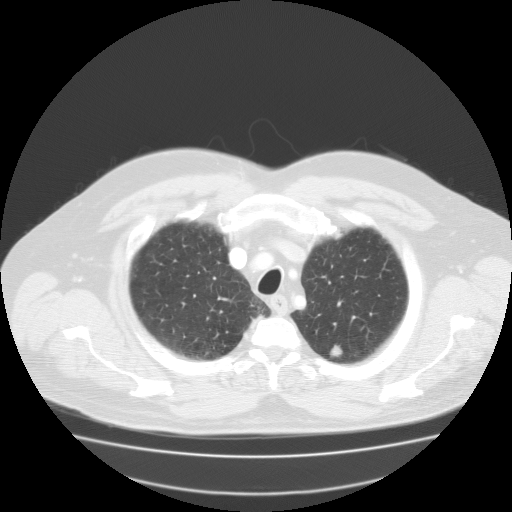
Slice 102/124 of a chest CT, counting up from the lowest; image width 437 mm, slice thickness 3.00 mm. Pulmonary nodule outlined by all four readers; box left=329, top=344, right=343, bottom=358 (the union of the readers' outlines on this slice); median longest diameter on this slice 11.4 mm (readers' outlines 11.1–12.8 mm). Ratings, median across the readers with their spread, for the whole nodule: texture 5/5 (solid) from all four readers; median margin 4.5/5 (readers ranged 4/5 to 5/5 (circumscribed)); sphericity 4/5 at the median of four readers, spread 3/5 (ovoid) to 5/5 (round); calcification absent, all four readers agreeing; internal structure soft tissue, all four readers agreeing; subtlety 4.5/5 at the median of four readers, spread 4–5; median malignancy likelihood 3.5/5 (readers ranged 3–4). Scale key (1–5): texture non-solid→solid, margin indistinct→circumscribed, sphericity linear→round, subtlety extremely subtle→obvious, malignancy likelihood highly unlikely→highly suspicious of cancer. Box edges are in pixels from the top-left corner of the image.
Scan settings: 135 kVp, FC01 reconstruction kernel.